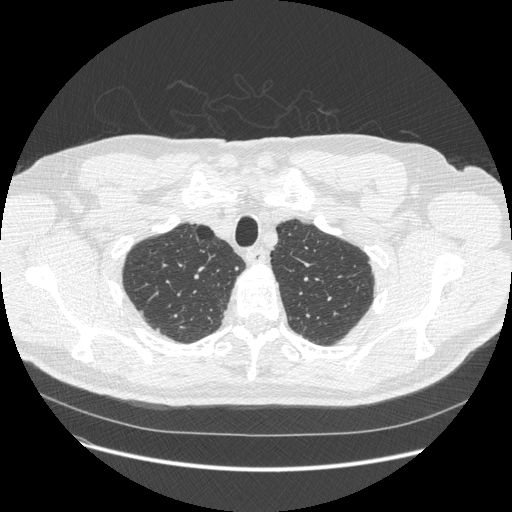
This is axial slice 457 of 541 (slice 1 is the lowest) of a chest CT; the image is 400 mm wide and the slice is 1.25 mm thick. Two pulmonary nodules are outlined on this slice; from the image's left to its right: (1) Pulmonary nodule, outlined by one of the four readers. Box on this slice left=156, top=328, right=160, bottom=332, that reader's outline on this slice; longest diameter on this slice 3.9 mm. Ratings by that reader, for the whole nodule: texture 5/5 (solid); margin 5/5 (circumscribed); sphericity 4/5; calcification absent; internal structure soft tissue; subtlety 5/5; malignancy likelihood 3/5. (2) Pulmonary nodule, outlined by one of the four readers. Box on this slice left=235, top=267, right=239, bottom=271, that reader's outline on this slice; longest diameter on this slice 3.9 mm. Ratings by that reader, for the whole nodule: texture 5/5 (solid); margin 5/5 (circumscribed); sphericity 4/5; calcification absent; internal structure soft tissue; subtlety 4/5; malignancy likelihood 4/5. Scale key (1–5): texture non-solid→solid, margin indistinct→circumscribed, sphericity linear→round, subtlety extremely subtle→obvious, malignancy likelihood highly unlikely→highly suspicious of cancer. Box edges are in pixels from the top-left corner of the image.
Acquired at 120 kVp and reconstructed with the STANDARD kernel.